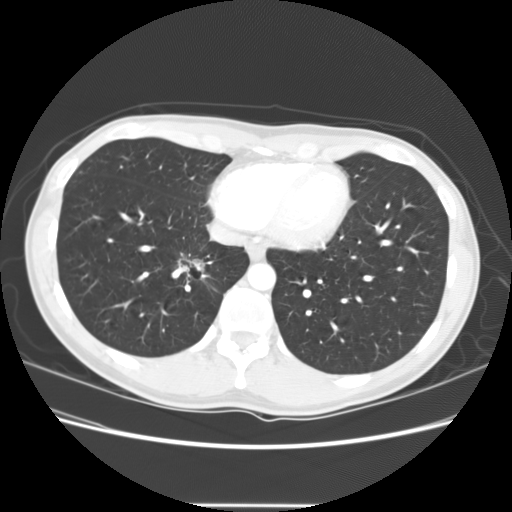
Chest CT, axial plane, 120 kVp, kernel STANDARD. Slice 46/141 from the bottom of the scan; thickness 2.50 mm; image width 360 mm.
Pulmonary nodule outlined four times (the source holds one more outline, not used), three of them on this slice; box left=176, top=251, right=210, bottom=282 (the union of the readers' outlines on this slice); longest diameter on this slice 19.9–28.0 mm across the three outlines. The readers' ratings, as ranges where they differ, for the whole nodule: texture 5/5 (solid) from all four readers; margin from 1/5 (indistinct) to 3/5 across the four readers; sphericity from 3/5 (ovoid) to 4/5 across the four readers; calcification absent from all four readers; internal structure split among the readers: air (two), soft tissue (two); subtlety 5/5, all four readers agreeing; malignancy likelihood 5/5, all four readers agreeing. Scale key (1–5): texture non-solid→solid, margin indistinct→circumscribed, sphericity linear→round, subtlety extremely subtle→obvious, malignancy likelihood highly unlikely→highly suspicious of cancer. Box edges are in pixels from the top-left corner of the image.